Axial slice 131 of 167 of a chest CT (slice 1 is the lowest), reconstructed with the B30f kernel at 120 kVp; 2.00 mm slice thickness and 340 mm image width.
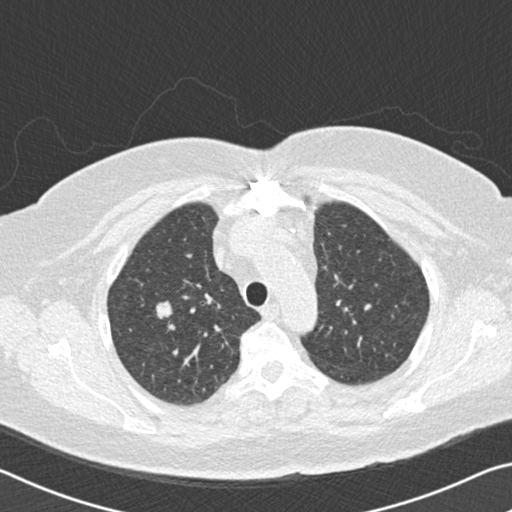
Pulmonary nodule at left=155, top=300, right=172, bottom=320 (box = the union of the readers' outlines on this slice), outlined by all four readers; median longest diameter on this slice 13.6 mm (readers' outlines 11.9–14.6 mm). Median ratings and the readers' spread, for the whole nodule: texture 5/5 (solid), all four readers agreeing; median margin 4/5 (readers ranged 4/5 to 5/5 (circumscribed)); sphericity 4.5/5 at the median of four readers, spread 3/5 (ovoid) to 5/5 (round); calcification absent, all four readers agreeing; internal structure soft tissue, all four readers agreeing; median subtlety 5/5 (readers ranged 4–5); median malignancy likelihood 4/5 (readers ranged 3–5). Scale key (1–5): texture non-solid→solid, margin indistinct→circumscribed, sphericity linear→round, subtlety extremely subtle→obvious, malignancy likelihood highly unlikely→highly suspicious of cancer. Box edges are in pixels from the top-left corner of the image.